Axial slice 144 of 246 of a chest CT (slice 1 is the lowest), reconstructed with the STANDARD kernel at 120 kVp; 1.25 mm slice thickness and 440 mm image width.
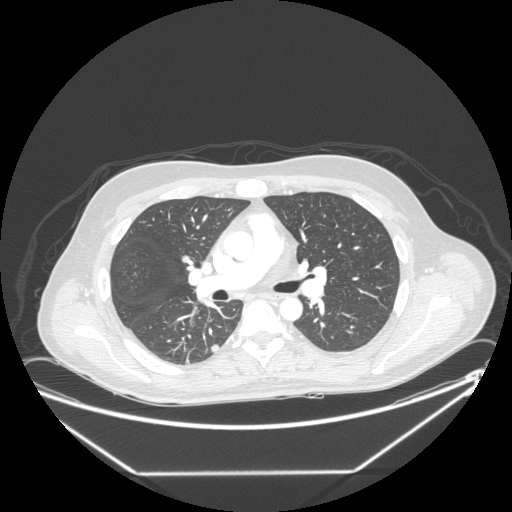
Pulmonary nodule outlined by three of the four readers; box left=211, top=344, right=219, bottom=353 (the union of the readers' outlines on this slice); longest diameter on this slice 8.3 mm on average over the three outlines (8.1–8.6 mm). Ratings, by the readers' most common answer with dissent counted, for the whole nodule: texture 5/5 (solid), all three readers agreeing; most readers (two of three) put margin at 5/5 (circumscribed), others 4/5 (one); most readers (two of three) put sphericity at 4/5, others 5/5 (round) (one); calcification absent, all three readers agreeing; internal structure soft tissue from all three readers; subtlety 4/5, all three readers agreeing; malignancy likelihood 3/5 by two of three readers; the rest gave 4/5 (one). Scale key (1–5): texture non-solid→solid, margin indistinct→circumscribed, sphericity linear→round, subtlety extremely subtle→obvious, malignancy likelihood highly unlikely→highly suspicious of cancer. Box edges are in pixels from the top-left corner of the image.